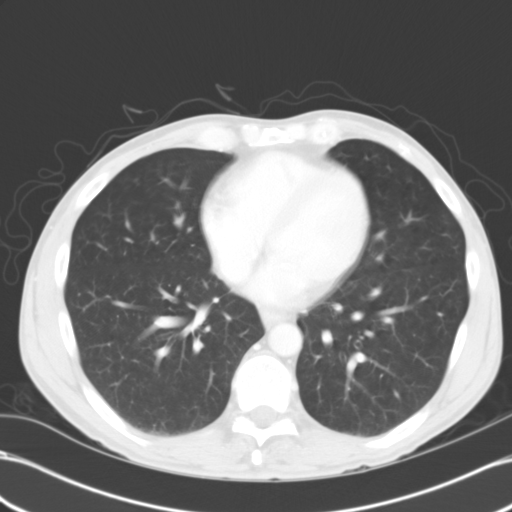
Axial slice 94 of 137 of a chest CT (slice 1 is the lowest), reconstructed with the B31f kernel at 120 kVp; 5.00 mm slice thickness and 354 mm image width.
The readers outlined no nodule of 3 mm or more on this slice.